Axial slice 260 of 423 of a chest CT (slice 1 is the lowest), reconstructed with the B30f kernel at 120 kVp; 0.75 mm slice thickness and 266 mm image width.
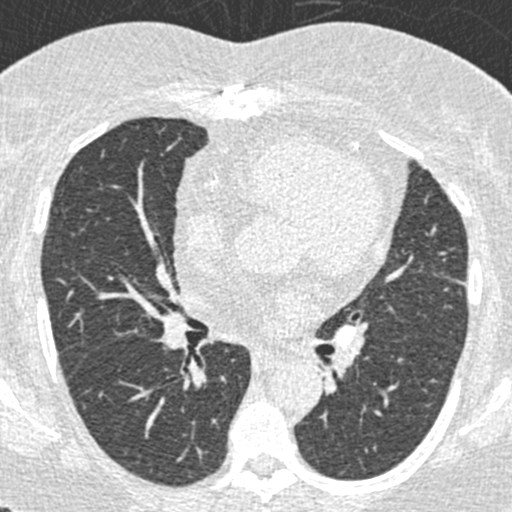
Pulmonary nodule at left=397, top=357, right=404, bottom=363 (box = the union of the readers' outlines on this slice), outlined by all four readers, two of them on this slice; the two outlines give a longest diameter on this slice between 1.9 and 4.2 mm. The readers' ratings, as ranges where they differ, for the whole nodule: texture 5/5 (solid) from all four readers; margin 5/5 (circumscribed) from all four readers; sphericity from 3/5 (ovoid) to 5/5 (round) across the four readers; calcification solid calcification, all four readers agreeing; internal structure soft tissue from all four readers; subtlety from 4/5 to 5/5 across the four readers; malignancy likelihood 1/5 from all four readers. Scale key (1–5): texture non-solid→solid, margin indistinct→circumscribed, sphericity linear→round, subtlety extremely subtle→obvious, malignancy likelihood highly unlikely→highly suspicious of cancer. Box edges are in pixels from the top-left corner of the image.